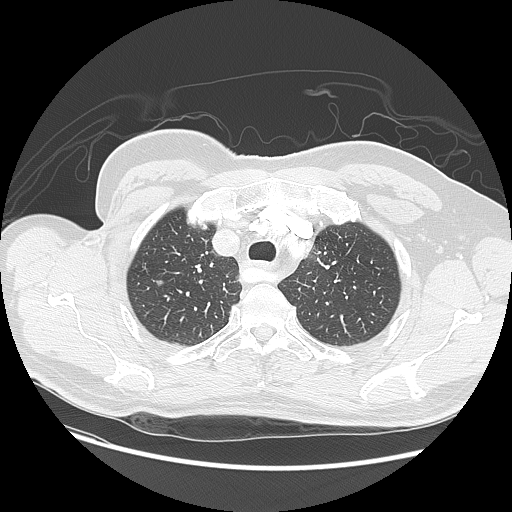
Axial chest CT slice 101 of 135 (counted from the lowest slice); tube voltage 120 kVp, convolution kernel LUNG; slices 2.50 mm thick, image width 400 mm.
Pulmonary nodule at left=155, top=280, right=163, bottom=286 (box = the union of the readers' outlines on this slice), outlined by all four readers; median longest diameter on this slice 5.8 mm (readers' outlines 5.2–6.3 mm). Median ratings and the readers' spread, for the whole nodule: texture 5/5 (solid) from all four readers; margin 5/5 (circumscribed) at the median of four readers, spread 4/5 to 5/5 (circumscribed); median sphericity 4/5 (readers ranged 4/5 to 5/5 (round)); calcification absent from all four readers; internal structure soft tissue from all four readers; subtlety 5/5 at the median of four readers, spread 4–5; malignancy likelihood 4/5 at the median of four readers, spread 2–4. Scale key (1–5): texture non-solid→solid, margin indistinct→circumscribed, sphericity linear→round, subtlety extremely subtle→obvious, malignancy likelihood highly unlikely→highly suspicious of cancer. Box edges are in pixels from the top-left corner of the image.